Axial slice 139 of 280 of a chest CT (slice 1 is the lowest), reconstructed with the D kernel at 120 kVp; 1.00 mm slice thickness and 289 mm image width.
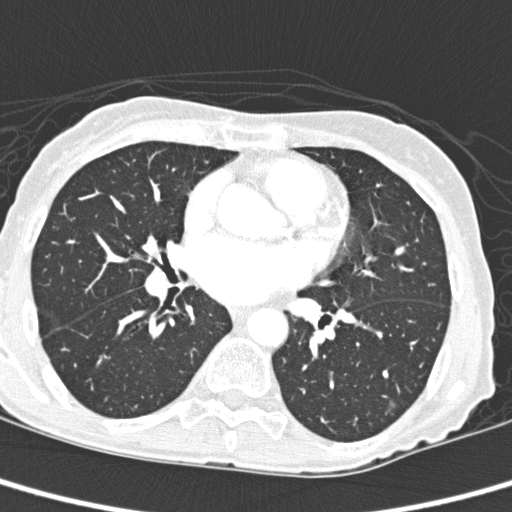
Pulmonary nodule, outlined by two of the four readers. Box on this slice left=388, top=399, right=395, bottom=407, the union of the readers' outlines on this slice; median longest diameter on this slice 3.9 mm (readers' outlines 2.5–5.2 mm). Median ratings and the readers' spread, for the whole nodule: median texture 3.5/5 (readers ranged 3/5 (part-solid) to 4/5); margin 4/5 from both readers; sphericity 4.5/5 at the median of two readers, spread 4/5 to 5/5 (round); calcification absent from both readers; internal structure soft tissue from both readers; subtlety 4.5/5 at the median of two readers, spread 4–5; median malignancy likelihood 3/5 (readers ranged 2–4). Scale key (1–5): texture non-solid→solid, margin indistinct→circumscribed, sphericity linear→round, subtlety extremely subtle→obvious, malignancy likelihood highly unlikely→highly suspicious of cancer. Box edges are in pixels from the top-left corner of the image.